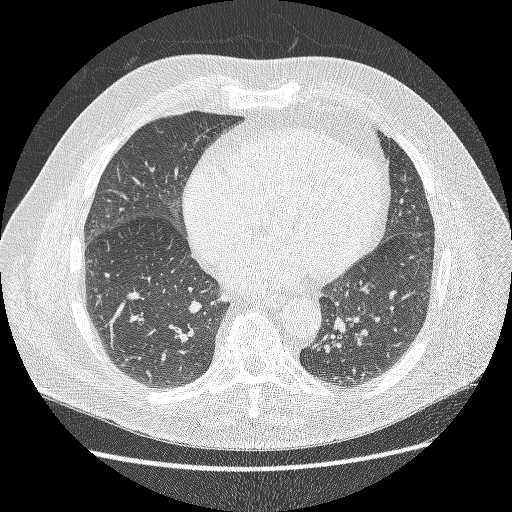
One axial slice (135 of 267, counting up from the lowest) of a chest CT acquired at 120 kVp with the BONE kernel; the image is 385 mm wide and the slice is 1.25 mm thick.
Pulmonary nodule outlined by all four readers, two of them on this slice; box left=120, top=363, right=126, bottom=367 (the union of the readers' outlines on this slice); longest diameter on this slice 4.0 mm on average over the two outlines (3.4–4.6 mm). Ratings, by the readers' most common answer with dissent counted, for the whole nodule: texture 5/5 (solid) by three of four readers; the rest gave 4/5 (one); margin split among the readers: 4/5 (two), 5/5 (circumscribed) (two); most readers (three of four) put sphericity at 5/5 (round), others 4/5 (one); calcification absent, all four readers agreeing; internal structure soft tissue from all four readers; subtlety 3/5 by two of four readers; the rest gave 2/5 (one), 4/5 (one); malignancy likelihood 3/5 by three of four readers; the rest gave 2/5 (one). Scale key (1–5): texture non-solid→solid, margin indistinct→circumscribed, sphericity linear→round, subtlety extremely subtle→obvious, malignancy likelihood highly unlikely→highly suspicious of cancer. Box edges are in pixels from the top-left corner of the image.